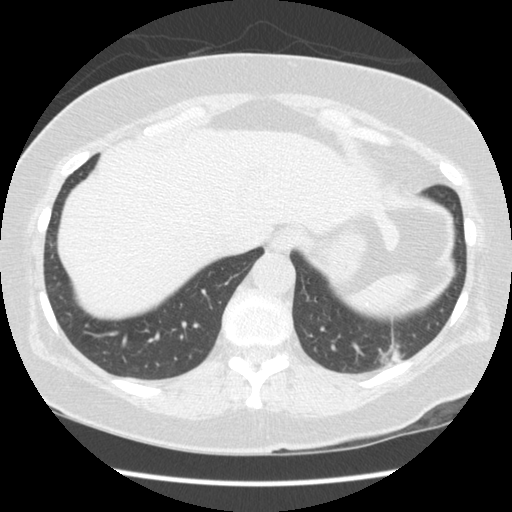
One axial slice (34 of 154, counting up from the lowest) of a chest CT acquired at 120 kVp with the STANDARD kernel; the image is 330 mm wide and the slice is 2.50 mm thick.
Pulmonary nodule, outlined by one of the four readers. Box on this slice left=379, top=343, right=401, bottom=363, that reader's outline on this slice; longest diameter on this slice 16.4 mm. That reader's ratings, for the whole nodule: texture 3/5 (part-solid); margin 3/5; sphericity 4/5; calcification absent; internal structure soft tissue; subtlety 4/5; malignancy likelihood 1/5. Scale key (1–5): texture non-solid→solid, margin indistinct→circumscribed, sphericity linear→round, subtlety extremely subtle→obvious, malignancy likelihood highly unlikely→highly suspicious of cancer. Box edges are in pixels from the top-left corner of the image.